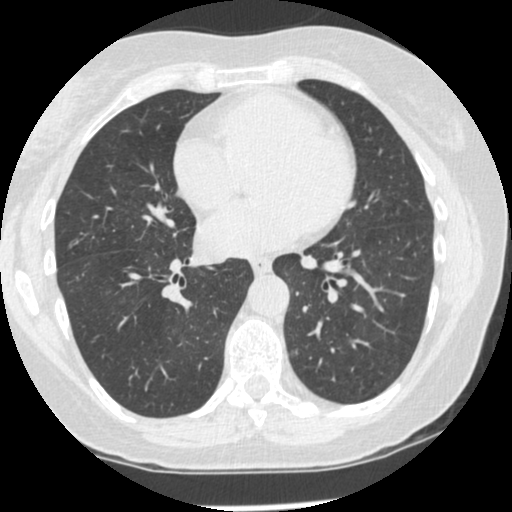
Axial chest CT slice 201 of 465 (counted from the lowest slice); 1.25 mm thick, image width 300 mm. This slice carries no reader outline of a nodule 3 mm or larger.
Scan settings: 120 kVp, STANDARD reconstruction kernel.